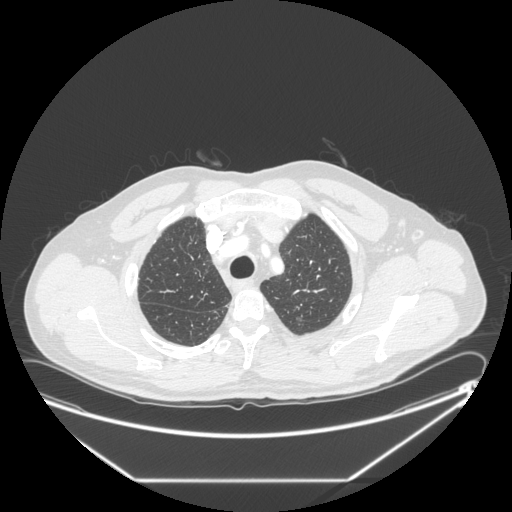
Axial chest CT slice 213 of 277 (counted from the lowest slice); tube voltage 120 kVp, convolution kernel STANDARD; slices 1.25 mm thick, image width 450 mm.
Pulmonary nodule, outlined by all four readers, one of them on this slice. Box on this slice left=297, top=317, right=301, bottom=320, the one reader's outline on this slice; longest diameter on this slice 4.4 mm. Ratings, median across the readers with their spread, for the whole nodule: texture 5/5 (solid), all four readers agreeing; median margin 4.5/5 (readers ranged 4/5 to 5/5 (circumscribed)); sphericity 3/5 (ovoid) at the median of four readers, spread 3/5 (ovoid) to 4/5; calcification absent from all four readers; internal structure soft tissue, all four readers agreeing; median subtlety 4.5/5 (readers ranged 2–5); malignancy likelihood 3.5/5 at the median of four readers, spread 2–4. Scale key (1–5): texture non-solid→solid, margin indistinct→circumscribed, sphericity linear→round, subtlety extremely subtle→obvious, malignancy likelihood highly unlikely→highly suspicious of cancer. Box edges are in pixels from the top-left corner of the image.